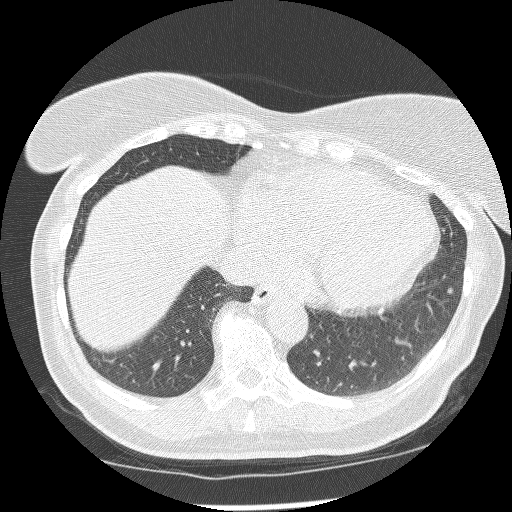
One axial slice (97 of 255, counting up from the lowest) of a chest CT acquired at 120 kVp with the BONE kernel; the image is 335 mm wide and the slice is 1.25 mm thick.
Pulmonary nodule, outlined by one of the four readers. Box on this slice left=446, top=288, right=453, bottom=293, that reader's outline on this slice; longest diameter on this slice 4.8 mm. Ratings by that reader, for the whole nodule: texture 5/5 (solid); margin 5/5 (circumscribed); sphericity 4/5; calcification absent; internal structure soft tissue; subtlety 4/5; malignancy likelihood 2/5. Scale key (1–5): texture non-solid→solid, margin indistinct→circumscribed, sphericity linear→round, subtlety extremely subtle→obvious, malignancy likelihood highly unlikely→highly suspicious of cancer. Box edges are in pixels from the top-left corner of the image.